Axial slice 167 of 246 of a chest CT (slice 1 is the lowest), reconstructed with the STANDARD kernel at 120 kVp; 1.25 mm slice thickness and 440 mm image width.
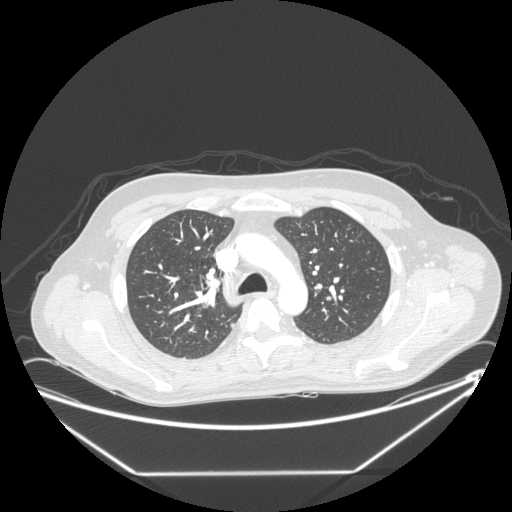
Pulmonary nodule at left=229, top=322, right=234, bottom=328 (box = the union of the readers' outlines on this slice), outlined by three of the four readers; longest diameter on this slice 4.6 mm on average over the three outlines (3.8–5.8 mm). Ratings, by the readers' most common answer with dissent counted, for the whole nodule: texture 5/5 (solid), all three readers agreeing; margin 5/5 (circumscribed) by two of three readers; the rest gave 4/5 (one); sphericity 5/5 (round) by two of three readers; the rest gave 4/5 (one); calcification absent, all three readers agreeing; internal structure soft tissue from all three readers; subtlety 3/5 from all three readers; malignancy likelihood 3/5, all three readers agreeing. Scale key (1–5): texture non-solid→solid, margin indistinct→circumscribed, sphericity linear→round, subtlety extremely subtle→obvious, malignancy likelihood highly unlikely→highly suspicious of cancer. Box edges are in pixels from the top-left corner of the image.